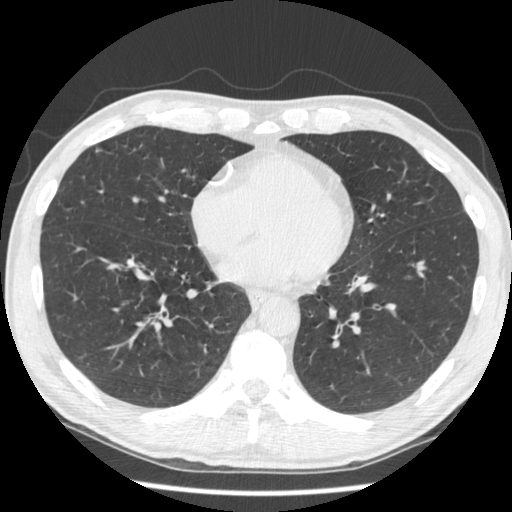
Axial chest CT slice 176 of 506 (counted from the lowest slice); tube voltage 120 kVp, convolution kernel STANDARD; slices 1.25 mm thick, image width 340 mm.
Pulmonary nodule outlined by one of the four readers; box left=95, top=149, right=98, bottom=153 (that reader's outline on this slice); longest diameter on this slice 3.3 mm. That reader's ratings, for the whole nodule: texture 4/5; margin 4/5; sphericity 2/5; calcification absent; internal structure soft tissue; subtlety 4/5; malignancy likelihood 2/5. Scale key (1–5): texture non-solid→solid, margin indistinct→circumscribed, sphericity linear→round, subtlety extremely subtle→obvious, malignancy likelihood highly unlikely→highly suspicious of cancer. Box edges are in pixels from the top-left corner of the image.